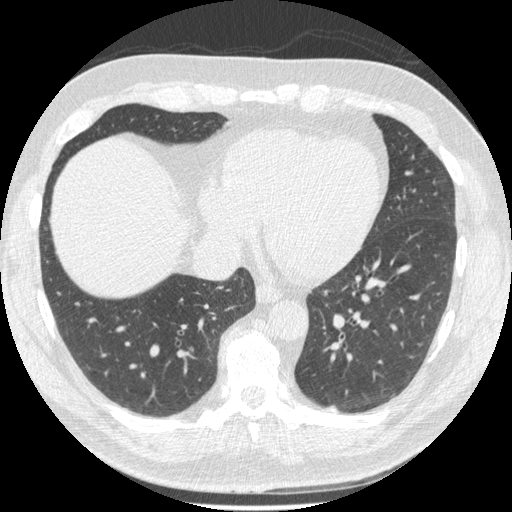
Axial slice 205 of 557 of a chest CT (slice 1 is the lowest), reconstructed with the STANDARD kernel at 120 kVp; 1.25 mm slice thickness and 360 mm image width.
Pulmonary nodule outlined by two of the four readers; box left=327, top=405, right=339, bottom=411 (the union of the readers' outlines on this slice); longest diameter on this slice 7.8 mm on average over the two outlines (6.7–8.9 mm). Ratings, by the readers' most common answer with dissent counted, for the whole nodule: texture 5/5 (solid), both readers agreeing; margin 3/5 from both readers; sphericity 3/5 (ovoid) from both readers; calcification absent, both readers agreeing; internal structure soft tissue, both readers agreeing; subtlety 3/5 from both readers; malignancy likelihood split among the readers: 1/5 (one), 3/5 (one). Scale key (1–5): texture non-solid→solid, margin indistinct→circumscribed, sphericity linear→round, subtlety extremely subtle→obvious, malignancy likelihood highly unlikely→highly suspicious of cancer. Box edges are in pixels from the top-left corner of the image.